Axial slice 96 of 258 of a chest CT (slice 1 is the lowest), reconstructed with the STANDARD kernel at 120 kVp; 1.25 mm slice thickness and 440 mm image width.
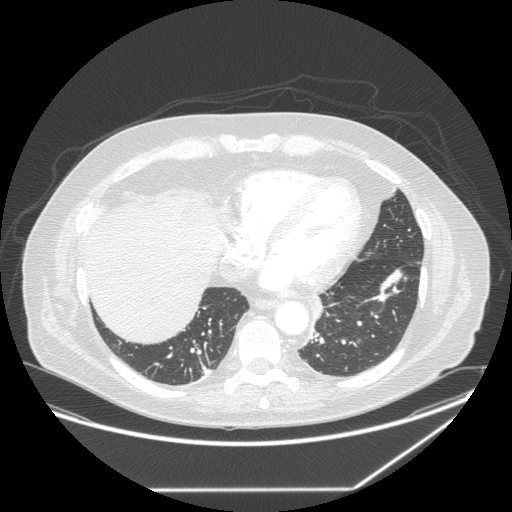
Pulmonary nodule outlined by all four readers, one of them on this slice; box left=357, top=339, right=362, bottom=344 (the one reader's outline on this slice); longest diameter on this slice 5.0 mm. The readers' ratings, as ranges where they differ, for the whole nodule: texture 5/5 (solid) from all four readers; margin from 4/5 to 5/5 (circumscribed) across the four readers; sphericity from 4/5 to 5/5 (round) across the four readers; calcification absent from all four readers; internal structure soft tissue from all four readers; subtlety from 3/5 to 4/5 across the four readers; malignancy likelihood from 2/5 to 4/5 across the four readers. Scale key (1–5): texture non-solid→solid, margin indistinct→circumscribed, sphericity linear→round, subtlety extremely subtle→obvious, malignancy likelihood highly unlikely→highly suspicious of cancer. Box edges are in pixels from the top-left corner of the image.